Axial chest CT slice 207 of 347 (counted from the lowest slice); tube voltage 120 kVp, convolution kernel B45f; slices 1.00 mm thick, image width 320 mm.
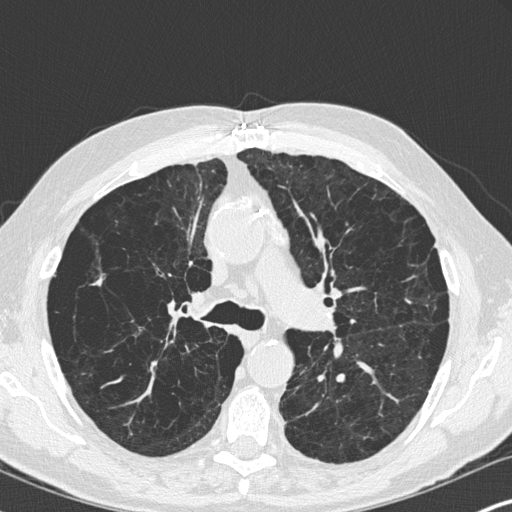
Pulmonary nodule, outlined by two of the four readers. Box on this slice left=93, top=276, right=103, bottom=286, the union of the readers' outlines on this slice; longest diameter on this slice 7.2 mm on average over the two outlines (6.4–8.0 mm). The readers' prevailing ratings and who disagreed, for the whole nodule: texture 5/5 (solid), both readers agreeing; margin split among the readers: 3/5 (one), 5/5 (circumscribed) (one); sphericity 2/5 from both readers; calcification absent from both readers; internal structure soft tissue from both readers; subtlety 3/5, both readers agreeing; malignancy likelihood split among the readers: 2/5 (one), 3/5 (one). Scale key (1–5): texture non-solid→solid, margin indistinct→circumscribed, sphericity linear→round, subtlety extremely subtle→obvious, malignancy likelihood highly unlikely→highly suspicious of cancer. Box edges are in pixels from the top-left corner of the image.